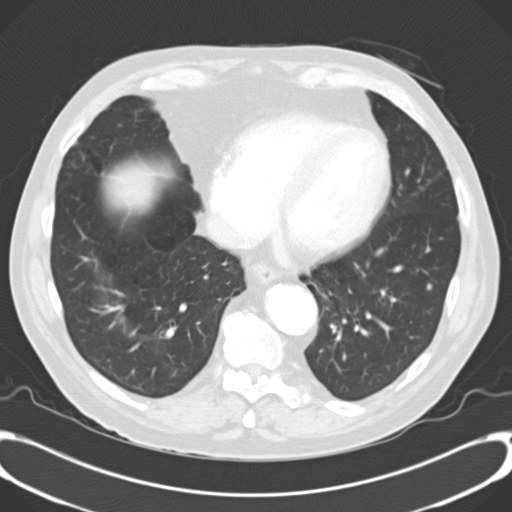
Slice 100/246 of a chest CT, counting up from the lowest; image width 379 mm, slice thickness 3.00 mm. Pulmonary nodule, outlined by two of the four readers. Box on this slice left=427, top=283, right=432, bottom=290, the union of the readers' outlines on this slice; median longest diameter on this slice 5.7 mm (readers' outlines 5.6–5.8 mm). Median ratings and the readers' spread, for the whole nodule: texture 5/5 (solid), both readers agreeing; margin 4.5/5 at the median of two readers, spread 4/5 to 5/5 (circumscribed); sphericity 4.5/5 at the median of two readers, spread 4/5 to 5/5 (round); calcification absent, both readers agreeing; internal structure soft tissue from both readers; median subtlety 2.5/5 (readers ranged 2–3); median malignancy likelihood 2.5/5 (readers ranged 2–3). Scale key (1–5): texture non-solid→solid, margin indistinct→circumscribed, sphericity linear→round, subtlety extremely subtle→obvious, malignancy likelihood highly unlikely→highly suspicious of cancer. Box edges are in pixels from the top-left corner of the image.
Acquired at 120 kVp and reconstructed with the B30f kernel.